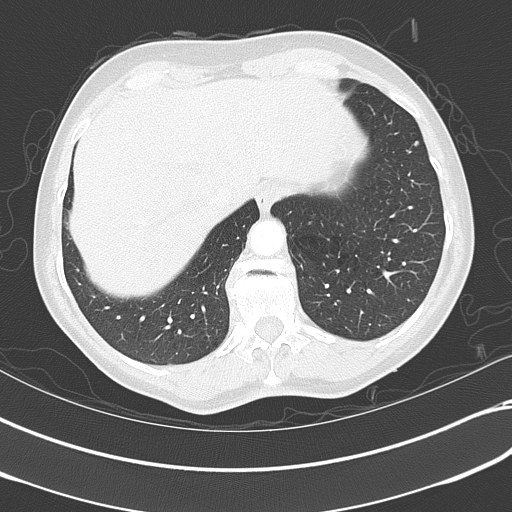
Slice 107/351 of a chest CT, counting up from the lowest; image width 329 mm, slice thickness 2.00 mm. Pulmonary nodule, outlined by one of the four readers. Box on this slice left=414, top=141, right=419, bottom=146, that reader's outline on this slice; longest diameter on this slice 4.1 mm. That reader's ratings, for the whole nodule: texture 5/5 (solid); margin 5/5 (circumscribed); sphericity 5/5 (round); calcification absent; internal structure soft tissue; subtlety 1/5; malignancy likelihood 2/5. Scale key (1–5): texture non-solid→solid, margin indistinct→circumscribed, sphericity linear→round, subtlety extremely subtle→obvious, malignancy likelihood highly unlikely→highly suspicious of cancer. Box edges are in pixels from the top-left corner of the image.
Tube voltage 120 kVp; convolution kernel B70f.